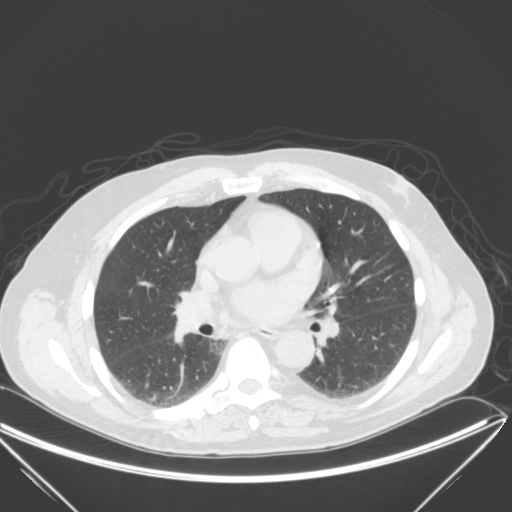
Axial slice 138 of 280 of a chest CT (slice 1 is the lowest), reconstructed with the B kernel at 120 kVp; 2.00 mm slice thickness and 412 mm image width.
Pulmonary nodule at left=136, top=276, right=139, bottom=280 (box = that reader's outline on this slice), outlined by one of the four readers; longest diameter on this slice 4.0 mm. Ratings by that reader, for the whole nodule: texture 5/5 (solid); margin 5/5 (circumscribed); sphericity 5/5 (round); calcification absent; internal structure soft tissue; subtlety 5/5; malignancy likelihood 3/5. Scale key (1–5): texture non-solid→solid, margin indistinct→circumscribed, sphericity linear→round, subtlety extremely subtle→obvious, malignancy likelihood highly unlikely→highly suspicious of cancer. Box edges are in pixels from the top-left corner of the image.